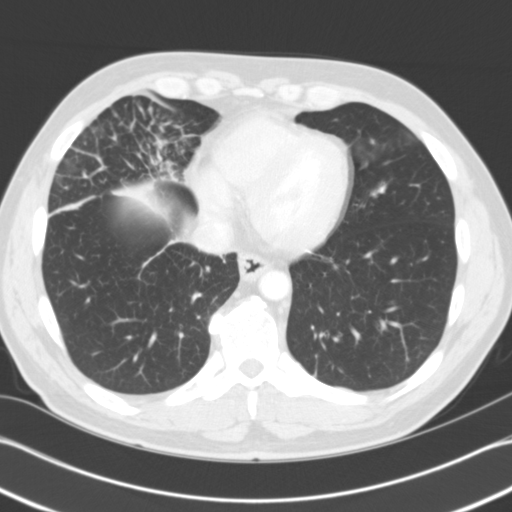
Chest CT, axial plane, 120 kVp, kernel B31f. Slice 47/121 from the bottom of the scan; thickness 3.00 mm; image width 345 mm.
Pulmonary nodule, outlined by all four readers, three of them on this slice. Box on this slice left=377, top=182, right=387, bottom=193, the union of the readers' outlines on this slice; longest diameter on this slice 6.5 mm on average over the three outlines (5.4–7.7 mm). The readers' prevailing ratings and who disagreed, for the whole nodule: texture 5/5 (solid) from all four readers; margin 5/5 (circumscribed), all four readers agreeing; sphericity split among the readers: 4/5 (two), 5/5 (round) (two); calcification solid calcification, all four readers agreeing; internal structure soft tissue, all four readers agreeing; subtlety 5/5 from all four readers; malignancy likelihood 1/5 from all four readers. Scale key (1–5): texture non-solid→solid, margin indistinct→circumscribed, sphericity linear→round, subtlety extremely subtle→obvious, malignancy likelihood highly unlikely→highly suspicious of cancer. Box edges are in pixels from the top-left corner of the image.